Chest CT, axial plane, 120 kVp, kernel STANDARD. Slice 235/261 from the bottom of the scan; thickness 1.25 mm; image width 400 mm.
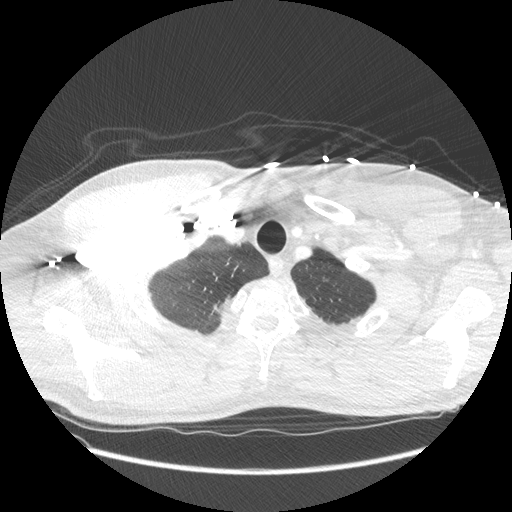
Pulmonary nodule at left=213, top=303, right=216, bottom=310 (box = the one reader's outline on this slice), outlined by all four readers, one of them on this slice; longest diameter on this slice 5.9 mm. The readers' prevailing ratings and who disagreed, for the whole nodule: texture 5/5 (solid) from all four readers; margin 4/5 by two of four readers; the rest gave 3/5 (one), 5/5 (circumscribed) (one); sphericity 2/5 by two of four readers; the rest gave 4/5 (one), 5/5 (round) (one); calcification absent by three of four readers, solid calcification (one); internal structure soft tissue from all four readers; subtlety 4/5 by two of four readers; the rest gave 2/5 (one), 5/5 (one); malignancy likelihood 3/5 by two of four readers; the rest gave 1/5 (one), 2/5 (one). Scale key (1–5): texture non-solid→solid, margin indistinct→circumscribed, sphericity linear→round, subtlety extremely subtle→obvious, malignancy likelihood highly unlikely→highly suspicious of cancer. Box edges are in pixels from the top-left corner of the image.